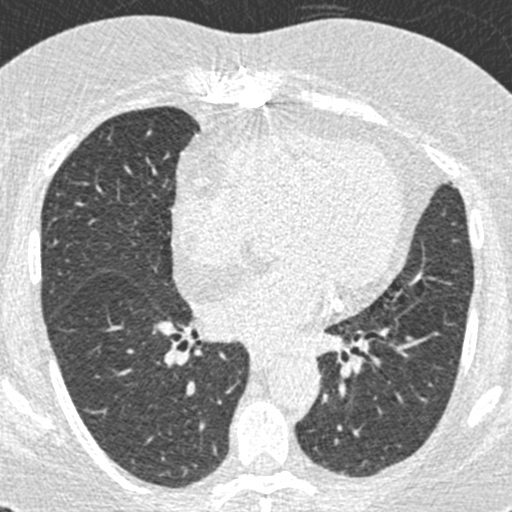
Slice 237/423 of a chest CT, counting up from the lowest; image width 266 mm, slice thickness 0.75 mm. Pulmonary nodule at left=339, top=470, right=345, bottom=475 (box = that reader's outline on this slice), outlined by one of the four readers; longest diameter on this slice 3.5 mm. Ratings by that reader, for the whole nodule: texture 3/5 (part-solid); margin 3/5; sphericity 3/5 (ovoid); calcification absent; internal structure soft tissue; subtlety 5/5; malignancy likelihood 3/5. Scale key (1–5): texture non-solid→solid, margin indistinct→circumscribed, sphericity linear→round, subtlety extremely subtle→obvious, malignancy likelihood highly unlikely→highly suspicious of cancer. Box edges are in pixels from the top-left corner of the image.
Scan settings: 120 kVp, B30f reconstruction kernel.